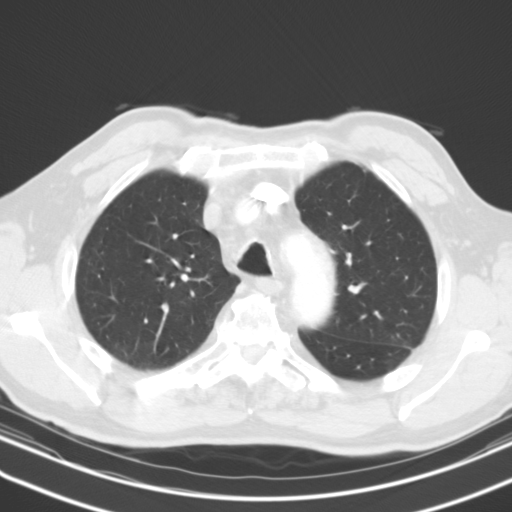
Axial slice 96 of 127 of a chest CT (slice 1 is the lowest), reconstructed with the B31s kernel at 130 kVp; 3.00 mm slice thickness and 342 mm image width.
The readers outlined no nodule of 3 mm or more on this slice.